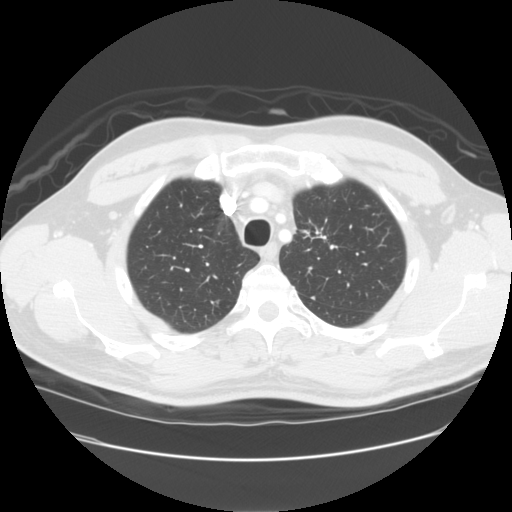
Axial slice 113 of 137 of a chest CT (slice 1 is the lowest), reconstructed with the STANDARD kernel at 120 kVp; 2.50 mm slice thickness and 380 mm image width.
Pulmonary nodule, outlined by all four readers, one of them on this slice. Box on this slice left=302, top=221, right=327, bottom=241, the one reader's outline on this slice; longest diameter on this slice 18.7 mm. The readers' ratings, as ranges where they differ, for the whole nodule: texture from 4/5 to 5/5 (solid) across the four readers; margin from 2/5 to 4/5 across the four readers; sphericity from 3/5 (ovoid) to 5/5 (round) across the four readers; calcification absent from all four readers; internal structure soft tissue from all four readers; subtlety 5/5, all four readers agreeing; malignancy likelihood rated between 4 and 5 out of 5 by the four readers. Scale key (1–5): texture non-solid→solid, margin indistinct→circumscribed, sphericity linear→round, subtlety extremely subtle→obvious, malignancy likelihood highly unlikely→highly suspicious of cancer. Box edges are in pixels from the top-left corner of the image.